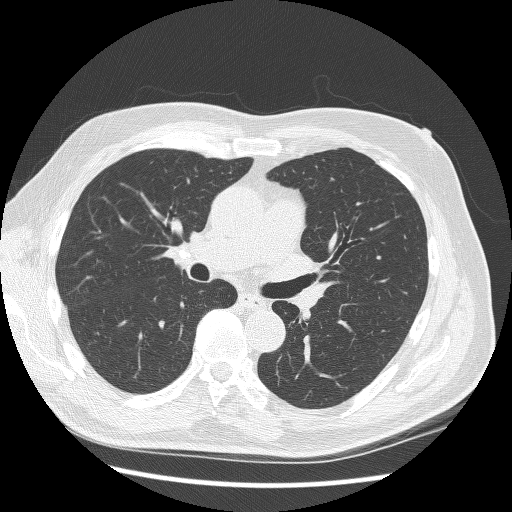
Axial chest CT slice 162 of 273 (counted from the lowest slice); 1.25 mm thick, image width 360 mm. This slice carries no reader outline of a nodule 3 mm or larger.
Tube voltage 120 kVp; convolution kernel BONE.